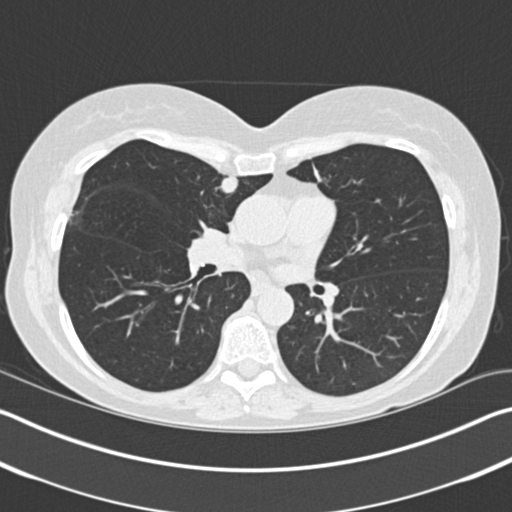
Chest CT, axial plane, 120 kVp, kernel B30f. Slice 98/183 from the bottom of the scan; thickness 2.00 mm; image width 340 mm.
Pulmonary nodule outlined by all four readers; box left=219, top=176, right=239, bottom=193 (the union of the readers' outlines on this slice); median longest diameter on this slice 13.3 mm (readers' outlines 11.4–13.7 mm). Median ratings and the readers' spread, for the whole nodule: texture 5/5 (solid) from all four readers; margin 5/5 (circumscribed) at the median of four readers, spread 4/5 to 5/5 (circumscribed); median sphericity 4/5 (readers ranged 3/5 (ovoid) to 4/5); calcification absent, all four readers agreeing; internal structure soft tissue from all four readers; median subtlety 5/5 (readers ranged 4–5); median malignancy likelihood 4.5/5 (readers ranged 3–5). Scale key (1–5): texture non-solid→solid, margin indistinct→circumscribed, sphericity linear→round, subtlety extremely subtle→obvious, malignancy likelihood highly unlikely→highly suspicious of cancer. Box edges are in pixels from the top-left corner of the image.